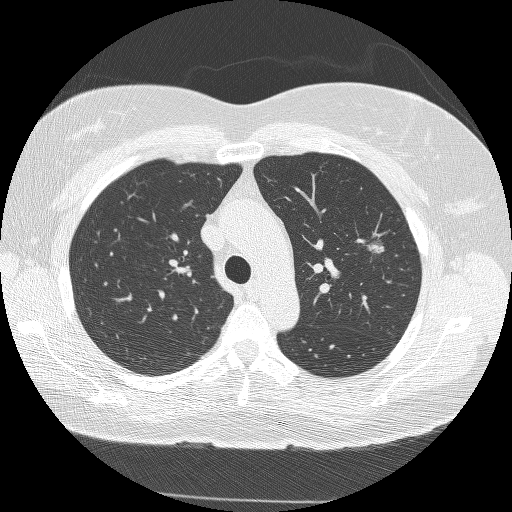
Chest CT, axial plane, 120 kVp, kernel BONE. Slice 184/245 from the bottom of the scan; thickness 1.25 mm; image width 340 mm.
Pulmonary nodule outlined by all four readers; box left=366, top=240, right=385, bottom=255 (the union of the readers' outlines on this slice); median longest diameter on this slice 12.5 mm (readers' outlines 11.1–12.8 mm). Ratings, median across the readers with their spread, for the whole nodule: median texture 5/5 (solid) (readers ranged 4/5 to 5/5 (solid)); median margin 3.5/5 (readers ranged 3/5 to 4/5); median sphericity 3.5/5 (readers ranged 3/5 (ovoid) to 5/5 (round)); calcification absent from all four readers; internal structure soft tissue, all four readers agreeing; subtlety 5/5 from all four readers; malignancy likelihood 5/5 from all four readers. Scale key (1–5): texture non-solid→solid, margin indistinct→circumscribed, sphericity linear→round, subtlety extremely subtle→obvious, malignancy likelihood highly unlikely→highly suspicious of cancer. Box edges are in pixels from the top-left corner of the image.